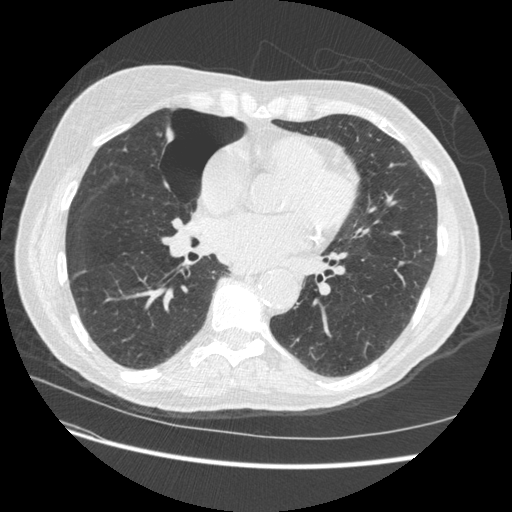
One axial slice (224 of 509, counting up from the lowest) of a chest CT acquired at 120 kVp with the STANDARD kernel; the image is 360 mm wide and the slice is 1.25 mm thick.
Pulmonary nodule at left=397, top=261, right=405, bottom=268 (box = the union of the readers' outlines on this slice), outlined by three of the four readers; median longest diameter on this slice 5.7 mm (readers' outlines 2.5–7.0 mm). Median ratings and the readers' spread, for the whole nodule: median texture 5/5 (solid) (readers ranged 4/5 to 5/5 (solid)); margin 4/5 at the median of three readers, spread 3/5 to 5/5 (circumscribed); median sphericity 3/5 (ovoid) (readers ranged 2/5 to 4/5); calcification absent from all three readers; internal structure soft tissue from all three readers; subtlety 4/5, all three readers agreeing; malignancy likelihood 3/5 at the median of three readers, spread 2–4. Scale key (1–5): texture non-solid→solid, margin indistinct→circumscribed, sphericity linear→round, subtlety extremely subtle→obvious, malignancy likelihood highly unlikely→highly suspicious of cancer. Box edges are in pixels from the top-left corner of the image.